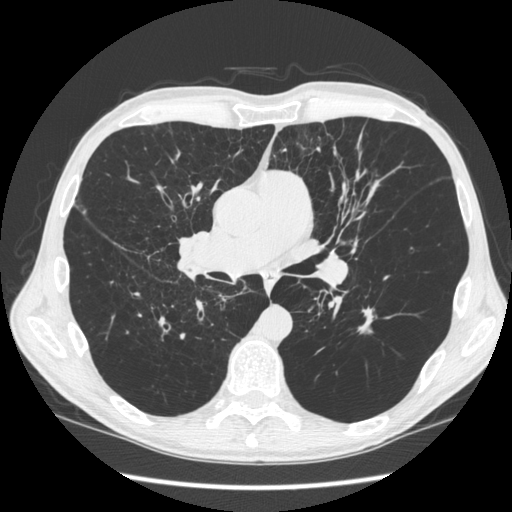
Axial chest CT slice 328 of 583 (counted from the lowest slice); tube voltage 120 kVp, convolution kernel STANDARD; slices 1.25 mm thick, image width 360 mm.
Pulmonary nodule outlined by two of the four readers; box left=358, top=307, right=377, bottom=333 (the union of the readers' outlines on this slice); longest diameter on this slice 19.7 mm on average over the two outlines (19.2–20.1 mm). The readers' prevailing ratings and who disagreed, for the whole nodule: texture 5/5 (solid), both readers agreeing; margin split among the readers: 1/5 (indistinct) (one), 4/5 (one); sphericity split among the readers: 1/5 (linear) (one), 2/5 (one); calcification absent, both readers agreeing; internal structure soft tissue from both readers; subtlety 5/5, both readers agreeing; malignancy likelihood split among the readers: 2/5 (one), 3/5 (one). Scale key (1–5): texture non-solid→solid, margin indistinct→circumscribed, sphericity linear→round, subtlety extremely subtle→obvious, malignancy likelihood highly unlikely→highly suspicious of cancer. Box edges are in pixels from the top-left corner of the image.